Chest CT, axial plane, 120 kVp, kernel STANDARD. Slice 57/133 from the bottom of the scan; thickness 2.50 mm; image width 360 mm.
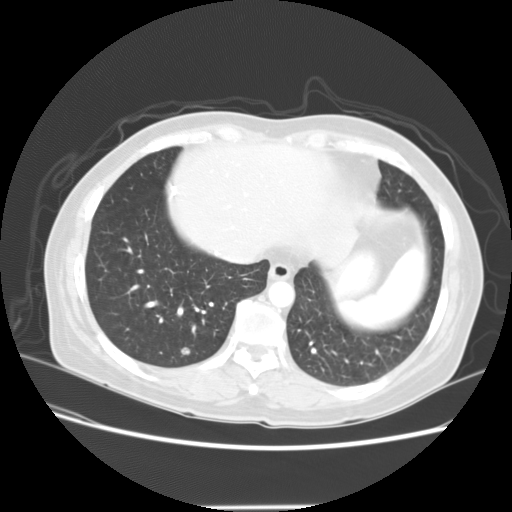
Pulmonary nodule at left=181, top=347, right=190, bottom=355 (box = the union of the readers' outlines on this slice), outlined by all four readers; longest diameter on this slice 7.0 mm on average over the four outlines (6.7–7.2 mm). The readers' prevailing ratings and who disagreed, for the whole nodule: texture 5/5 (solid) by two of four readers; the rest gave 3/5 (part-solid) (one), 4/5 (one); margin split among the readers: 4/5 (two), 5/5 (circumscribed) (two); most readers (three of four) put sphericity at 4/5, others 5/5 (round) (one); calcification absent from all four readers; internal structure soft tissue, all four readers agreeing; subtlety split among the readers: 3/5 (two), 4/5 (two); malignancy likelihood split among the readers: 2/5 (two), 3/5 (two). Scale key (1–5): texture non-solid→solid, margin indistinct→circumscribed, sphericity linear→round, subtlety extremely subtle→obvious, malignancy likelihood highly unlikely→highly suspicious of cancer. Box edges are in pixels from the top-left corner of the image.